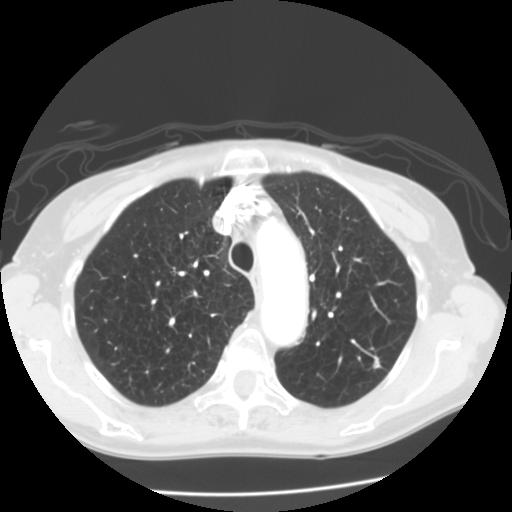
One axial slice (109 of 141, counting up from the lowest) of a chest CT acquired at 120 kVp with the STANDARD kernel; the image is 320 mm wide and the slice is 2.50 mm thick.
Pulmonary nodule at left=369, top=356, right=385, bottom=372 (box = the union of the readers' outlines on this slice), outlined by three of the four readers; median longest diameter on this slice 8.8 mm (readers' outlines 7.0–11.1 mm). Median ratings and the readers' spread, for the whole nodule: texture 5/5 (solid) at the median of three readers, spread 4/5 to 5/5 (solid); margin 4/5, all three readers agreeing; sphericity 3/5 (ovoid) at the median of three readers, spread 2/5 to 5/5 (round); calcification absent, all three readers agreeing; internal structure soft tissue from all three readers; median subtlety 4/5 (readers ranged 3–5); median malignancy likelihood 4/5 (readers ranged 3–4). Scale key (1–5): texture non-solid→solid, margin indistinct→circumscribed, sphericity linear→round, subtlety extremely subtle→obvious, malignancy likelihood highly unlikely→highly suspicious of cancer. Box edges are in pixels from the top-left corner of the image.